Axial slice 214 of 557 of a chest CT (slice 1 is the lowest), reconstructed with the STANDARD kernel at 120 kVp; 1.25 mm slice thickness and 360 mm image width.
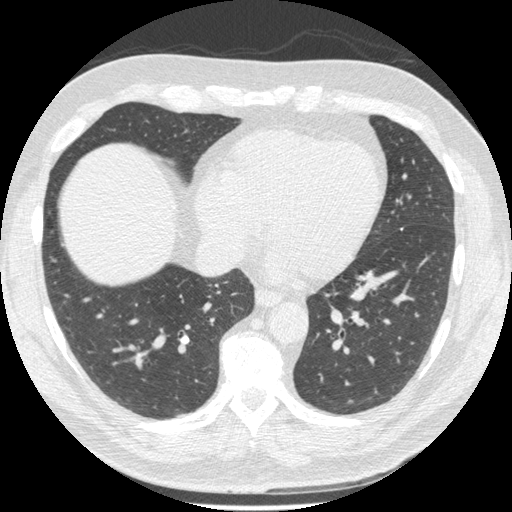
Pulmonary nodule outlined by all four readers; box left=180, top=336, right=191, bottom=344 (the union of the readers' outlines on this slice); median longest diameter on this slice 6.6 mm (readers' outlines 6.0–8.2 mm). Ratings, median across the readers with their spread, for the whole nodule: texture 5/5 (solid), all four readers agreeing; margin 5/5 (circumscribed) from all four readers; median sphericity 4.5/5 (readers ranged 3/5 (ovoid) to 5/5 (round)); calcification: solid calcification (three), absent (one); internal structure soft tissue from all four readers; subtlety 3.5/5 at the median of four readers, spread 3–5; median malignancy likelihood 1/5 (readers ranged 1–2). Scale key (1–5): texture non-solid→solid, margin indistinct→circumscribed, sphericity linear→round, subtlety extremely subtle→obvious, malignancy likelihood highly unlikely→highly suspicious of cancer. Box edges are in pixels from the top-left corner of the image.